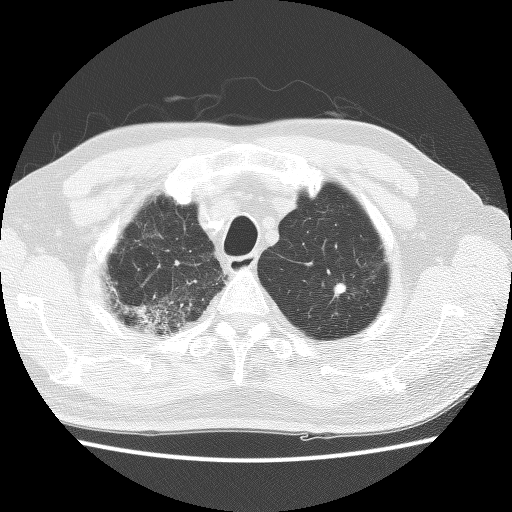
Axial chest CT slice 109 of 129 (counted from the lowest slice); tube voltage 140 kVp, convolution kernel BONE; slices 2.50 mm thick, image width 330 mm.
Pulmonary nodule outlined by all four readers; box left=334, top=282, right=348, bottom=297 (the union of the readers' outlines on this slice); longest diameter on this slice 7.2–10.2 mm across the four outlines. Ratings across the readers, for the whole nodule: texture from 4/5 to 5/5 (solid) across the four readers; margin from 2/5 to 5/5 (circumscribed) across the four readers; sphericity from 2/5 to 4/5 across the four readers; calcification split among the readers: absent (two), central calcification (two); internal structure soft tissue, all four readers agreeing; subtlety rated between 4 and 5 out of 5 by the four readers; malignancy likelihood 1–5/5 (the readers disagree). Scale key (1–5): texture non-solid→solid, margin indistinct→circumscribed, sphericity linear→round, subtlety extremely subtle→obvious, malignancy likelihood highly unlikely→highly suspicious of cancer. Box edges are in pixels from the top-left corner of the image.